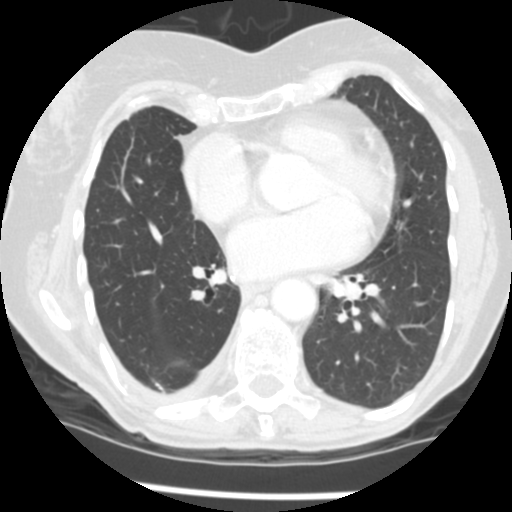
Axial chest CT slice 110 of 245 (counted from the lowest slice); 2.50 mm thick, image width 280 mm. None of the four readers outlined a nodule of 3 mm or more on this slice.
Scan settings: 120 kVp, STANDARD reconstruction kernel.